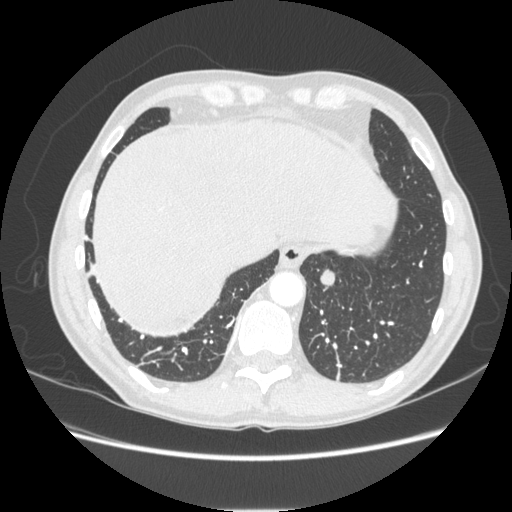
Axial chest CT slice 57 of 253 (counted from the lowest slice); tube voltage 120 kVp, convolution kernel STANDARD; slices 1.25 mm thick, image width 380 mm.
Pulmonary nodule, outlined by all four readers. Box on this slice left=319, top=269, right=335, bottom=291, the union of the readers' outlines on this slice; longest diameter on this slice 14.3 mm on average over the four outlines (13.3–16.9 mm). The readers' prevailing ratings and who disagreed, for the whole nodule: texture 5/5 (solid), all four readers agreeing; margin 5/5 (circumscribed), all four readers agreeing; sphericity 5/5 (round) by two of four readers; the rest gave 3/5 (ovoid) (one), 4/5 (one); calcification absent from all four readers; internal structure soft tissue, all four readers agreeing; subtlety 5/5 from all four readers; malignancy likelihood 3/5 by two of four readers; the rest gave 4/5 (one), 5/5 (one). Scale key (1–5): texture non-solid→solid, margin indistinct→circumscribed, sphericity linear→round, subtlety extremely subtle→obvious, malignancy likelihood highly unlikely→highly suspicious of cancer. Box edges are in pixels from the top-left corner of the image.